Chest CT, axial plane, 120 kVp, kernel STANDARD. Slice 372/493 from the bottom of the scan; thickness 1.25 mm; image width 380 mm.
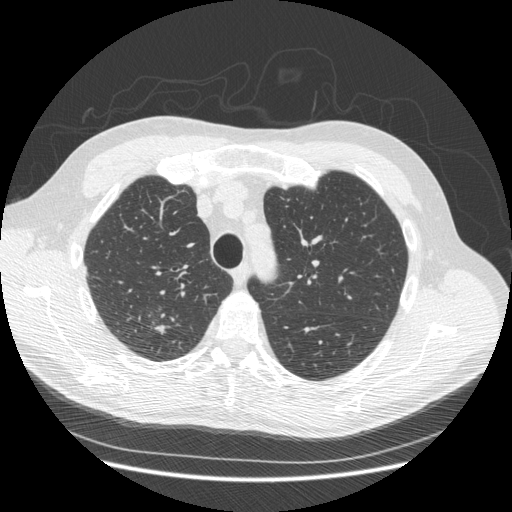
Pulmonary nodule outlined by three of the four readers; box left=154, top=326, right=166, bottom=336 (the union of the readers' outlines on this slice); median longest diameter on this slice 8.3 mm (readers' outlines 8.3–9.6 mm). Ratings, median across the readers with their spread, for the whole nodule: texture 4/5 at the median of three readers, spread 4/5 to 5/5 (solid); margin 3/5 from all three readers; sphericity 2/5 at the median of three readers, spread 2/5 to 4/5; calcification absent from all three readers; internal structure soft tissue from all three readers; subtlety 3/5 at the median of three readers, spread 2–5; malignancy likelihood 4/5 at the median of three readers, spread 2–4. Scale key (1–5): texture non-solid→solid, margin indistinct→circumscribed, sphericity linear→round, subtlety extremely subtle→obvious, malignancy likelihood highly unlikely→highly suspicious of cancer. Box edges are in pixels from the top-left corner of the image.